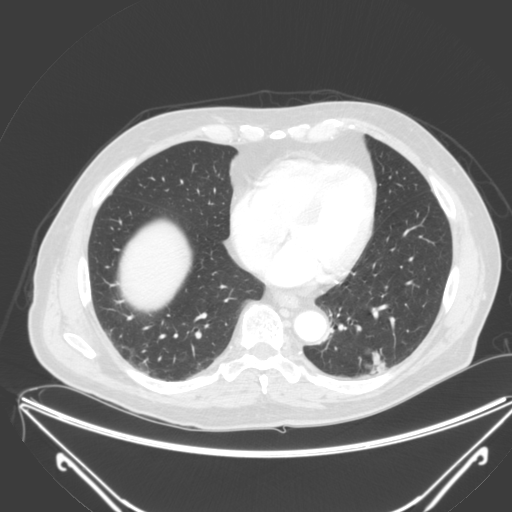
Axial slice 80 of 250 of a chest CT (slice 1 is the lowest), reconstructed with the B kernel at 120 kVp; 2.00 mm slice thickness and 427 mm image width.
Pulmonary nodule at left=363, top=347, right=389, bottom=375 (box = the union of the readers' outlines on this slice), outlined by all four readers; the four outlines give a longest diameter on this slice between 19.0 and 27.2 mm. The readers' ratings, as ranges where they differ, for the whole nodule: texture from 4/5 to 5/5 (solid) across the four readers; margin from 2/5 to 4/5 across the four readers; sphericity from 3/5 (ovoid) to 5/5 (round) across the four readers; calcification absent, all four readers agreeing; internal structure soft tissue, all four readers agreeing; subtlety 5/5 from all four readers; malignancy likelihood from 3/5 to 5/5 across the four readers. Scale key (1–5): texture non-solid→solid, margin indistinct→circumscribed, sphericity linear→round, subtlety extremely subtle→obvious, malignancy likelihood highly unlikely→highly suspicious of cancer. Box edges are in pixels from the top-left corner of the image.